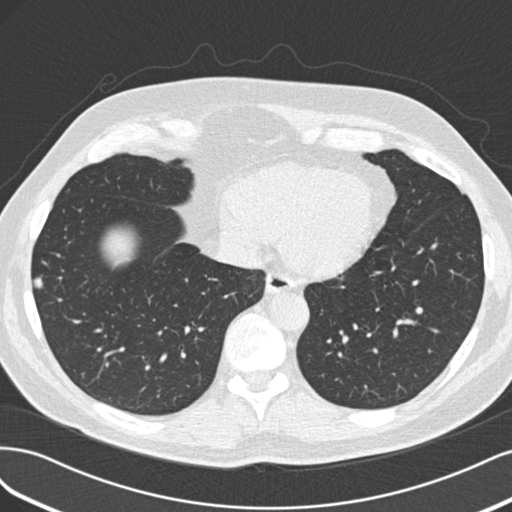
Chest CT, axial plane, 120 kVp, kernel B30f. Slice 63/193 from the bottom of the scan; thickness 2.00 mm; image width 360 mm.
Pulmonary nodule, outlined by three of the four readers. Box on this slice left=33, top=277, right=44, bottom=290, the union of the readers' outlines on this slice; median longest diameter on this slice 9.2 mm (readers' outlines 8.7–9.8 mm). Median ratings and the readers' spread, for the whole nodule: median texture 5/5 (solid) (readers ranged 4/5 to 5/5 (solid)); median margin 5/5 (circumscribed) (readers ranged 4/5 to 5/5 (circumscribed)); median sphericity 4/5 (readers ranged 4/5 to 5/5 (round)); calcification: absent (two), central calcification (one); internal structure soft tissue from all three readers; median subtlety 5/5 (readers ranged 4–5); malignancy likelihood 3/5 at the median of three readers, spread 1–4. Scale key (1–5): texture non-solid→solid, margin indistinct→circumscribed, sphericity linear→round, subtlety extremely subtle→obvious, malignancy likelihood highly unlikely→highly suspicious of cancer. Box edges are in pixels from the top-left corner of the image.